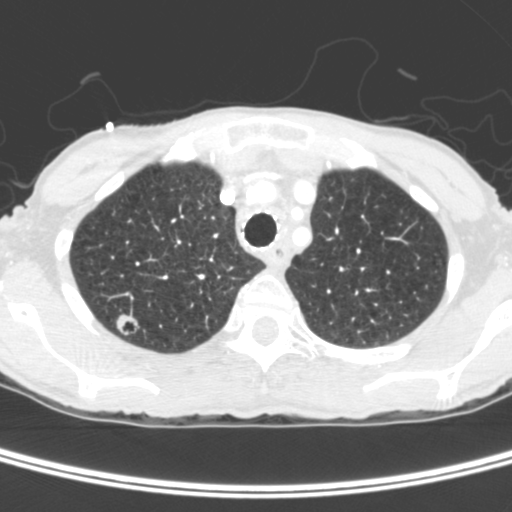
Axial slice 318 of 400 of a chest CT (slice 1 is the lowest), reconstructed with the C kernel at 120 kVp; 1.50 mm slice thickness and 270 mm image width.
Pulmonary nodule outlined by three of the four readers; box left=116, top=314, right=140, bottom=335 (the union of the readers' outlines on this slice); longest diameter on this slice 13.2 mm on average over the three outlines (12.5–13.8 mm). The readers' prevailing ratings and who disagreed, for the whole nodule: texture 5/5 (solid) by two of three readers; the rest gave 3/5 (part-solid) (one); margin 4/5 from all three readers; most readers (two of three) put sphericity at 5/5 (round), others 4/5 (one); calcification absent, all three readers agreeing; internal structure soft tissue by two of three readers, air (one); subtlety 5/5 from all three readers; most readers (two of three) put malignancy likelihood at 5/5, others 4/5 (one). Scale key (1–5): texture non-solid→solid, margin indistinct→circumscribed, sphericity linear→round, subtlety extremely subtle→obvious, malignancy likelihood highly unlikely→highly suspicious of cancer. Box edges are in pixels from the top-left corner of the image.